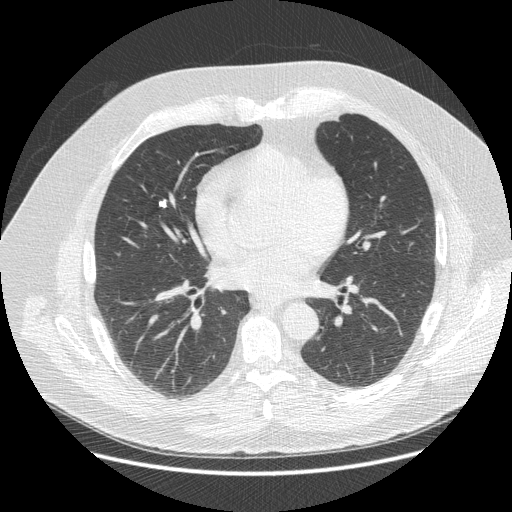
Axial slice 245 of 477 of a chest CT (slice 1 is the lowest), reconstructed with the STANDARD kernel at 120 kVp; 1.25 mm slice thickness and 400 mm image width.
Pulmonary nodule at left=158, top=198, right=167, bottom=208 (box = the union of the readers' outlines on this slice), outlined by all four readers; longest diameter on this slice 6.8 mm on average over the four outlines (5.0–9.4 mm). Ratings, by the readers' most common answer with dissent counted, for the whole nodule: most readers (three of four) put texture at 5/5 (solid), others 4/5 (one); margin 5/5 (circumscribed) by three of four readers; the rest gave 4/5 (one); sphericity 3/5 (ovoid) by two of four readers; the rest gave 2/5 (one), 4/5 (one); calcification solid calcification by three of four readers, absent (one); internal structure soft tissue from all four readers; subtlety 5/5, all four readers agreeing; malignancy likelihood 1/5 by three of four readers; the rest gave 4/5 (one). Scale key (1–5): texture non-solid→solid, margin indistinct→circumscribed, sphericity linear→round, subtlety extremely subtle→obvious, malignancy likelihood highly unlikely→highly suspicious of cancer. Box edges are in pixels from the top-left corner of the image.